Axial slice 207 of 350 of a chest CT (slice 1 is the lowest), reconstructed with the C kernel at 120 kVp; 1.50 mm slice thickness and 371 mm image width.
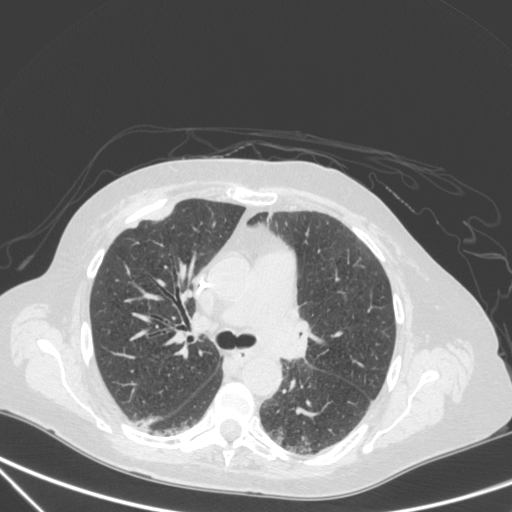
Pulmonary nodule at left=151, top=208, right=173, bottom=221 (box = that reader's outline on this slice), outlined by one of the four readers; longest diameter on this slice 18.2 mm. That reader's ratings, for the whole nodule: texture 5/5 (solid); margin 4/5; sphericity 2/5; calcification absent; internal structure soft tissue; subtlety 5/5; malignancy likelihood 4/5. Scale key (1–5): texture non-solid→solid, margin indistinct→circumscribed, sphericity linear→round, subtlety extremely subtle→obvious, malignancy likelihood highly unlikely→highly suspicious of cancer. Box edges are in pixels from the top-left corner of the image.